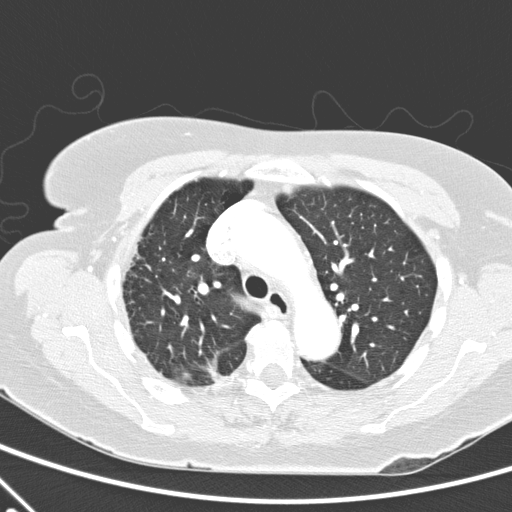
Chest CT, axial plane, 120 kVp, kernel D. Slice 165/248 from the bottom of the scan; thickness 2.00 mm; image width 324 mm.
Pulmonary nodule outlined by one of the four readers; box left=209, top=368, right=225, bottom=382 (that reader's outline on this slice); longest diameter on this slice 11.3 mm. That reader's ratings, for the whole nodule: texture 5/5 (solid); margin 1/5 (indistinct); sphericity 2/5; calcification absent; internal structure soft tissue; subtlety 4/5; malignancy likelihood 2/5. Scale key (1–5): texture non-solid→solid, margin indistinct→circumscribed, sphericity linear→round, subtlety extremely subtle→obvious, malignancy likelihood highly unlikely→highly suspicious of cancer. Box edges are in pixels from the top-left corner of the image.